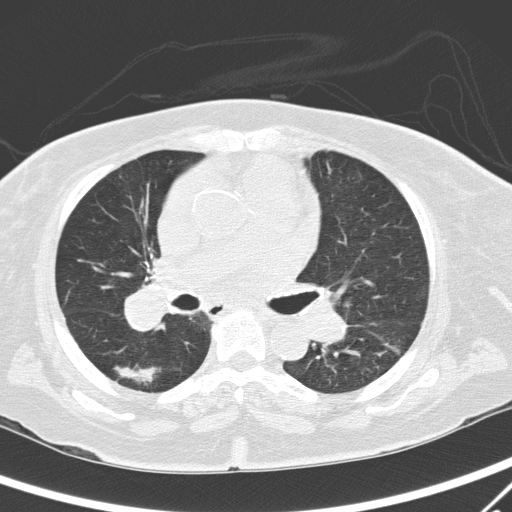
This is axial slice 168 of 295 (slice 1 is the lowest) of a chest CT; the image is 349 mm wide and the slice is 2.00 mm thick. Pulmonary nodule at left=112, top=361, right=178, bottom=389 (box = that reader's outline on this slice), outlined by one of the four readers; longest diameter on this slice 45.0 mm. That reader's ratings, for the whole nodule: texture 4/5; margin 1/5 (indistinct); sphericity 3/5 (ovoid); calcification absent; internal structure soft tissue; subtlety 5/5; malignancy likelihood 5/5. Scale key (1–5): texture non-solid→solid, margin indistinct→circumscribed, sphericity linear→round, subtlety extremely subtle→obvious, malignancy likelihood highly unlikely→highly suspicious of cancer. Box edges are in pixels from the top-left corner of the image.
Scan settings: 120 kVp, D reconstruction kernel.